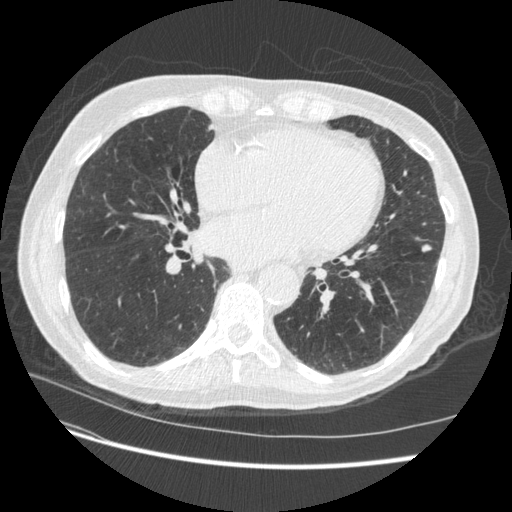
One axial slice (198 of 509, counting up from the lowest) of a chest CT acquired at 120 kVp with the STANDARD kernel; the image is 360 mm wide and the slice is 1.25 mm thick.
Pulmonary nodule, outlined by three of the four readers. Box on this slice left=421, top=243, right=433, bottom=253, the union of the readers' outlines on this slice; longest diameter on this slice 7.5 mm on average over the three outlines (6.3–8.9 mm). Ratings, by the readers' most common answer with dissent counted, for the whole nodule: texture 5/5 (solid) from all three readers; margin 4/5, all three readers agreeing; most readers (two of three) put sphericity at 4/5, others 3/5 (ovoid) (one); calcification absent from all three readers; internal structure soft tissue, all three readers agreeing; most readers (two of three) put subtlety at 4/5, others 5/5 (one); malignancy likelihood split among the readers: 2/5 (one), 3/5 (one), 5/5 (one). Scale key (1–5): texture non-solid→solid, margin indistinct→circumscribed, sphericity linear→round, subtlety extremely subtle→obvious, malignancy likelihood highly unlikely→highly suspicious of cancer. Box edges are in pixels from the top-left corner of the image.